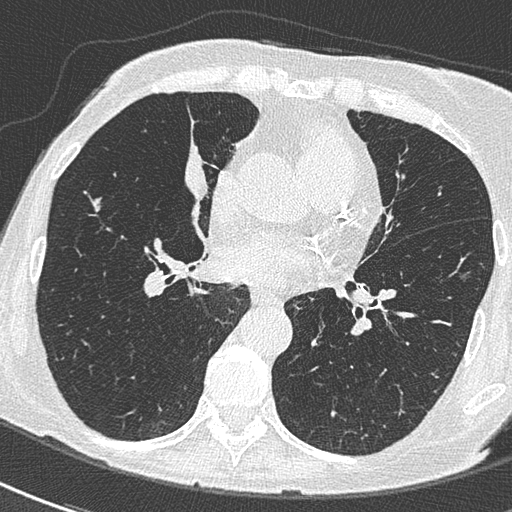
This is axial slice 294 of 588 (slice 1 is the lowest) of a chest CT; the image is 263 mm wide and the slice is 0.60 mm thick. Pulmonary nodule outlined by all four readers; box left=88, top=195, right=103, bottom=213 (the union of the readers' outlines on this slice); longest diameter on this slice 7.5–10.1 mm across the four outlines. Ratings across the readers, for the whole nodule: texture 5/5 (solid), all four readers agreeing; margin from 4/5 to 5/5 (circumscribed) across the four readers; sphericity from 3/5 (ovoid) to 5/5 (round) across the four readers; calcification absent from all four readers; internal structure soft tissue from all four readers; subtlety 4–5/5 (the readers disagree); malignancy likelihood 2–3/5 (the readers disagree). Scale key (1–5): texture non-solid→solid, margin indistinct→circumscribed, sphericity linear→round, subtlety extremely subtle→obvious, malignancy likelihood highly unlikely→highly suspicious of cancer. Box edges are in pixels from the top-left corner of the image.
Acquired at 120 kVp and reconstructed with the B50f kernel.